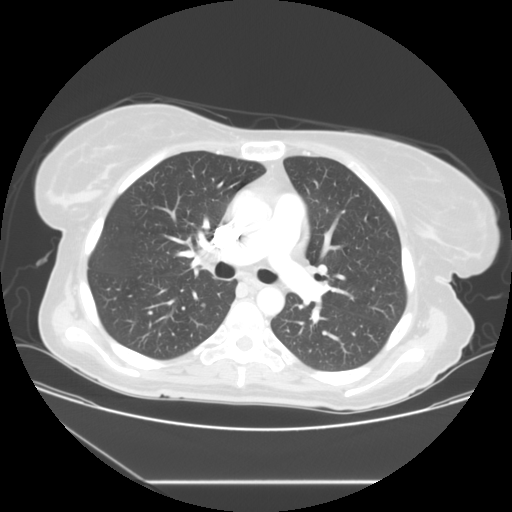
Axial slice 77 of 117 of a chest CT (slice 1 is the lowest), reconstructed with the STANDARD kernel at 120 kVp; 2.50 mm slice thickness and 400 mm image width.
Pulmonary nodule, outlined by one of the four readers. Box on this slice left=201, top=303, right=205, bottom=307, that reader's outline on this slice; longest diameter on this slice 3.9 mm. Ratings by that reader, for the whole nodule: texture 5/5 (solid); margin 5/5 (circumscribed); sphericity 5/5 (round); calcification absent; internal structure soft tissue; subtlety 3/5; malignancy likelihood 2/5. Scale key (1–5): texture non-solid→solid, margin indistinct→circumscribed, sphericity linear→round, subtlety extremely subtle→obvious, malignancy likelihood highly unlikely→highly suspicious of cancer. Box edges are in pixels from the top-left corner of the image.